Axial chest CT slice 60 of 110 (counted from the lowest slice); tube voltage 135 kVp, convolution kernel FC01; slices 3.00 mm thick, image width 375 mm.
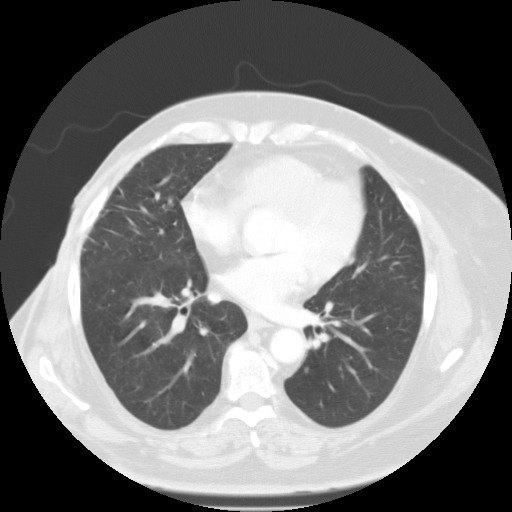
None of the four readers outlined a nodule of 3 mm or more on this slice.